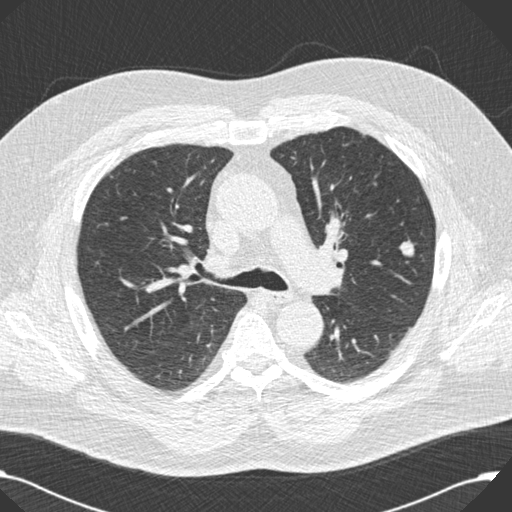
This is axial slice 112 of 176 (slice 1 is the lowest) of a chest CT; the image is 380 mm wide and the slice is 2.00 mm thick. Pulmonary nodule outlined by all four readers; box left=398, top=239, right=416, bottom=258 (the union of the readers' outlines on this slice); longest diameter on this slice 14.2 mm on average over the four outlines (13.4–15.9 mm). The readers' prevailing ratings and who disagreed, for the whole nodule: texture 5/5 (solid), all four readers agreeing; margin 5/5 (circumscribed) by three of four readers; the rest gave 4/5 (one); sphericity 4/5 by three of four readers; the rest gave 5/5 (round) (one); calcification split among the readers: absent (two), non-central calcification (two); internal structure soft tissue from all four readers; most readers (three of four) put subtlety at 5/5, others 3/5 (one); malignancy likelihood 2/5 by two of four readers; the rest gave 3/5 (one), 4/5 (one). Scale key (1–5): texture non-solid→solid, margin indistinct→circumscribed, sphericity linear→round, subtlety extremely subtle→obvious, malignancy likelihood highly unlikely→highly suspicious of cancer. Box edges are in pixels from the top-left corner of the image.
Acquired at 120 kVp and reconstructed with the B30f kernel.